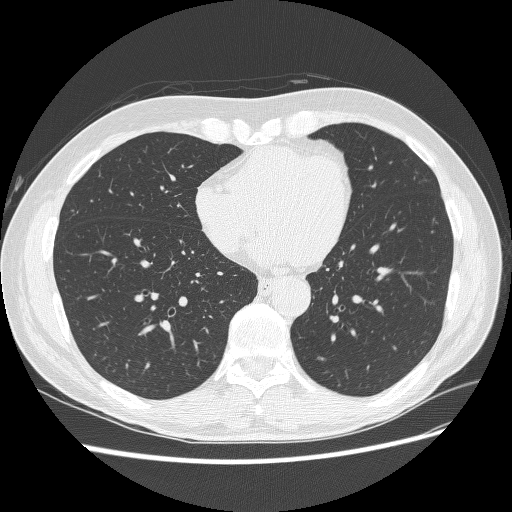
Axial chest CT slice 103 of 280 (counted from the lowest slice); tube voltage 120 kVp, convolution kernel BONE; slices 1.25 mm thick, image width 360 mm.
Pulmonary nodule, outlined by all four readers. Box on this slice left=317, top=356, right=325, bottom=361, the union of the readers' outlines on this slice; median longest diameter on this slice 4.6 mm (readers' outlines 4.3–6.0 mm). Median ratings and the readers' spread, for the whole nodule: texture 5/5 (solid) at the median of four readers, spread 4/5 to 5/5 (solid); margin 4/5, all four readers agreeing; sphericity 2.5/5 at the median of four readers, spread 2/5 to 3/5 (ovoid); calcification absent, all four readers agreeing; internal structure soft tissue from all four readers; subtlety 3.5/5 at the median of four readers, spread 1–4; malignancy likelihood 2.5/5 at the median of four readers, spread 2–3. Scale key (1–5): texture non-solid→solid, margin indistinct→circumscribed, sphericity linear→round, subtlety extremely subtle→obvious, malignancy likelihood highly unlikely→highly suspicious of cancer. Box edges are in pixels from the top-left corner of the image.